One axial slice (54 of 117, counting up from the lowest) of a chest CT acquired at 120 kVp with the LUNG kernel; the image is 460 mm wide and the slice is 2.50 mm thick.
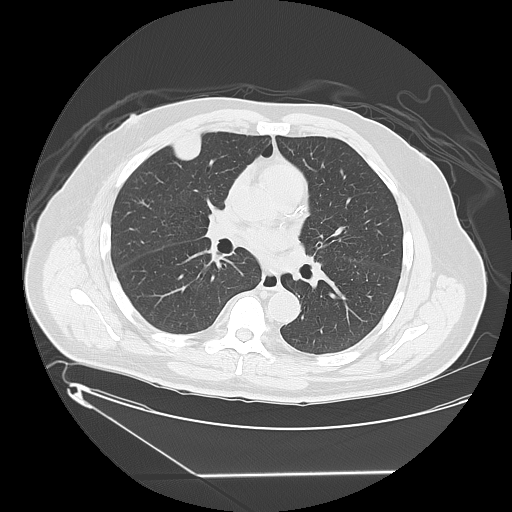
Pulmonary nodule outlined by three of the four readers; box left=169, top=134, right=201, bottom=162 (the union of the readers' outlines on this slice); longest diameter on this slice 25.5–30.4 mm across the three outlines. Ratings across the readers, for the whole nodule: texture 5/5 (solid) from all three readers; margin 5/5 (circumscribed) from all three readers; sphericity from 3/5 (ovoid) to 5/5 (round) across the three readers; calcification absent, all three readers agreeing; internal structure soft tissue from all three readers; subtlety from 3/5 to 5/5 across the three readers; malignancy likelihood 2–5/5 (the readers disagree). Scale key (1–5): texture non-solid→solid, margin indistinct→circumscribed, sphericity linear→round, subtlety extremely subtle→obvious, malignancy likelihood highly unlikely→highly suspicious of cancer. Box edges are in pixels from the top-left corner of the image.